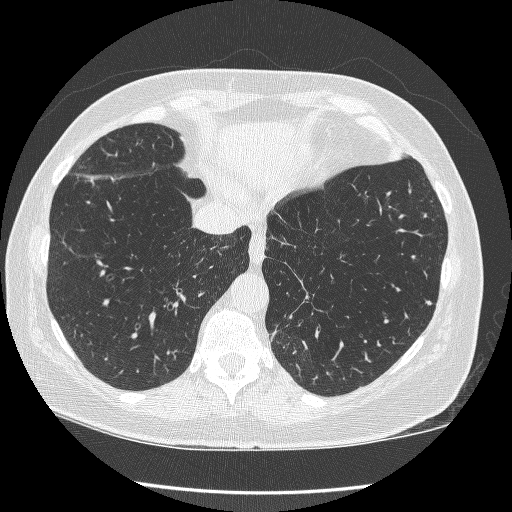
Axial slice 80 of 246 of a chest CT (slice 1 is the lowest), reconstructed with the BONE kernel at 120 kVp; 1.25 mm slice thickness and 316 mm image width.
Pulmonary nodule at left=425, top=300, right=433, bottom=306 (box = the union of the readers' outlines on this slice), outlined by all four readers; longest diameter on this slice 4.9 mm on average over the four outlines (4.5–5.5 mm). The readers' prevailing ratings and who disagreed, for the whole nodule: most readers (three of four) put texture at 5/5 (solid), others 4/5 (one); margin split among the readers: 4/5 (two), 5/5 (circumscribed) (two); sphericity 3/5 (ovoid) by two of four readers; the rest gave 4/5 (one), 5/5 (round) (one); calcification absent, all four readers agreeing; internal structure soft tissue from all four readers; subtlety split among the readers: 2/5 (two), 4/5 (two); malignancy likelihood split among the readers: 2/5 (two), 3/5 (two). Scale key (1–5): texture non-solid→solid, margin indistinct→circumscribed, sphericity linear→round, subtlety extremely subtle→obvious, malignancy likelihood highly unlikely→highly suspicious of cancer. Box edges are in pixels from the top-left corner of the image.